Axial slice 118 of 186 of a chest CT (slice 1 is the lowest), reconstructed with the B30f kernel at 120 kVp; 2.00 mm slice thickness and 300 mm image width.
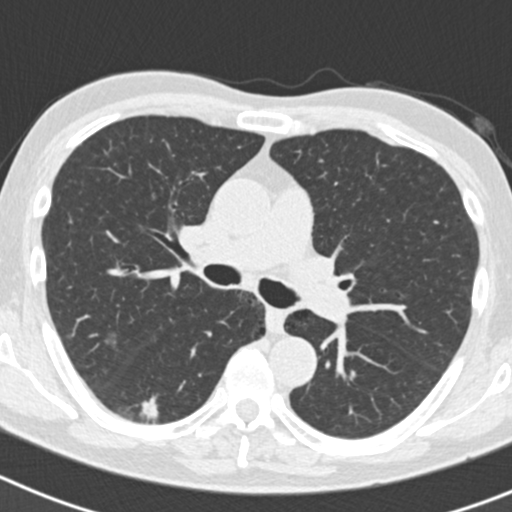
Pulmonary nodule outlined by three of the four readers; box left=137, top=394, right=159, bottom=422 (the union of the readers' outlines on this slice); the three outlines give a longest diameter on this slice between 15.6 and 16.5 mm. Ratings across the readers, for the whole nodule: texture from 4/5 to 5/5 (solid) across the three readers; margin from 3/5 to 4/5 across the three readers; sphericity from 2/5 to 4/5 across the three readers; calcification absent, all three readers agreeing; internal structure soft tissue, all three readers agreeing; subtlety 4–5/5 (the readers disagree); malignancy likelihood rated between 3 and 5 out of 5 by the three readers. Scale key (1–5): texture non-solid→solid, margin indistinct→circumscribed, sphericity linear→round, subtlety extremely subtle→obvious, malignancy likelihood highly unlikely→highly suspicious of cancer. Box edges are in pixels from the top-left corner of the image.